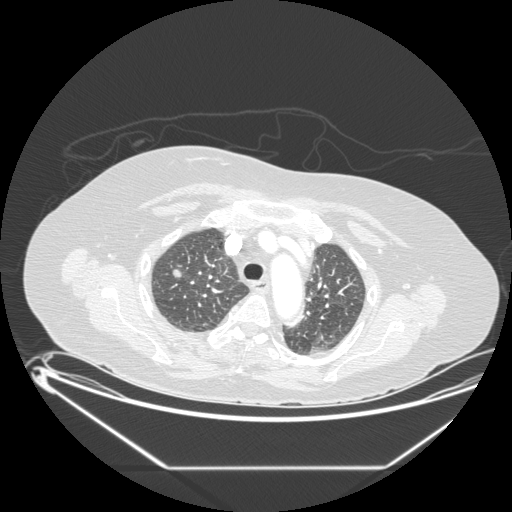
Axial chest CT slice 159 of 197 (counted from the lowest slice); tube voltage 120 kVp, convolution kernel STANDARD; slices 1.25 mm thick, image width 440 mm.
Pulmonary nodule, outlined by all four readers. Box on this slice left=171, top=268, right=182, bottom=278, the union of the readers' outlines on this slice; longest diameter on this slice 9.3 mm on average over the four outlines (7.9–11.7 mm). Ratings, by the readers' most common answer with dissent counted, for the whole nodule: texture 5/5 (solid) by three of four readers; the rest gave 3/5 (part-solid) (one); margin 5/5 (circumscribed) by two of four readers; the rest gave 2/5 (one), 4/5 (one); sphericity split among the readers: 4/5 (two), 5/5 (round) (two); calcification absent from all four readers; internal structure soft tissue by three of four readers, air (one); subtlety 4/5 by two of four readers; the rest gave 3/5 (one), 5/5 (one); malignancy likelihood split among the readers: 2/5 (two), 4/5 (two). Scale key (1–5): texture non-solid→solid, margin indistinct→circumscribed, sphericity linear→round, subtlety extremely subtle→obvious, malignancy likelihood highly unlikely→highly suspicious of cancer. Box edges are in pixels from the top-left corner of the image.